Axial slice 53 of 233 of a chest CT (slice 1 is the lowest), reconstructed with the STANDARD kernel at 120 kVp; 1.25 mm slice thickness and 340 mm image width.
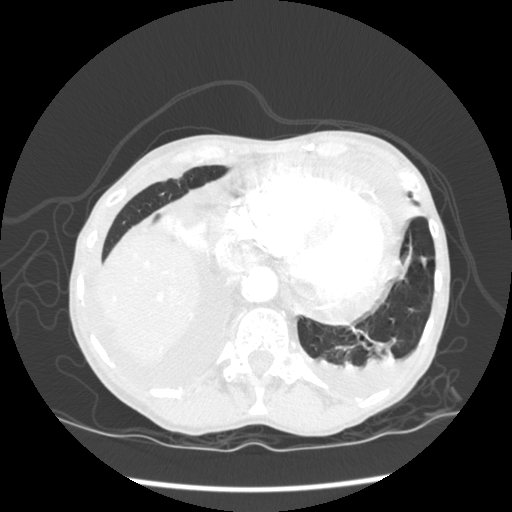
Pulmonary nodule at left=421, top=257, right=426, bottom=265 (box = that reader's outline on this slice), outlined by one of the four readers; longest diameter on this slice 5.9 mm. That reader's ratings, for the whole nodule: texture 5/5 (solid); margin 5/5 (circumscribed); sphericity 5/5 (round); calcification solid calcification; internal structure soft tissue; subtlety 3/5; malignancy likelihood 1/5. Scale key (1–5): texture non-solid→solid, margin indistinct→circumscribed, sphericity linear→round, subtlety extremely subtle→obvious, malignancy likelihood highly unlikely→highly suspicious of cancer. Box edges are in pixels from the top-left corner of the image.